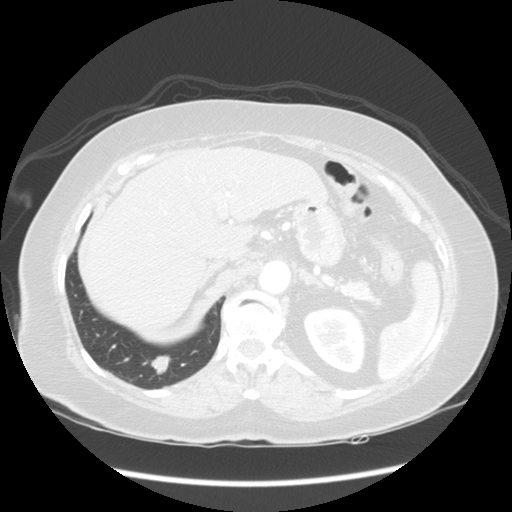
Chest CT, axial plane, 120 kVp, kernel STANDARD. Slice 43/141 from the bottom of the scan; thickness 2.50 mm; image width 360 mm.
Pulmonary nodule, outlined by all four readers. Box on this slice left=150, top=355, right=171, bottom=375, the union of the readers' outlines on this slice; longest diameter on this slice 15.4 mm on average over the four outlines (14.5–16.4 mm). The readers' prevailing ratings and who disagreed, for the whole nodule: texture 5/5 (solid), all four readers agreeing; margin 4/5 by three of four readers; the rest gave 3/5 (one); sphericity split among the readers: 3/5 (ovoid) (two), 4/5 (two); calcification absent, all four readers agreeing; internal structure soft tissue from all four readers; most readers (three of four) put subtlety at 5/5, others 4/5 (one); malignancy likelihood split among the readers: 4/5 (two), 5/5 (two). Scale key (1–5): texture non-solid→solid, margin indistinct→circumscribed, sphericity linear→round, subtlety extremely subtle→obvious, malignancy likelihood highly unlikely→highly suspicious of cancer. Box edges are in pixels from the top-left corner of the image.